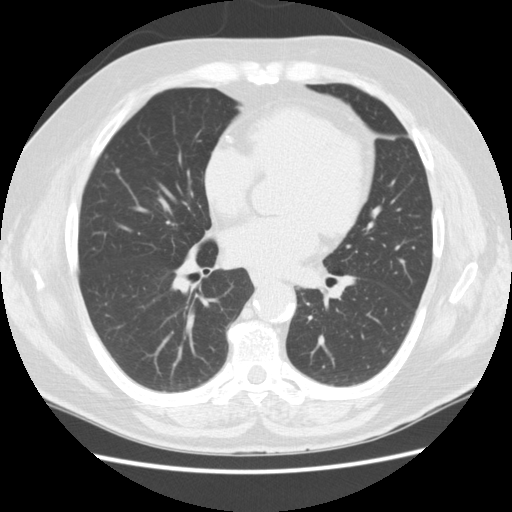
Axial chest CT slice 76 of 148 (counted from the lowest slice); 2.50 mm thick, image width 360 mm. Two pulmonary nodules are outlined on this slice; from the image's left to its right: (1) Pulmonary nodule outlined by all four readers, three of them on this slice; box left=105, top=154, right=108, bottom=160 (the union of the readers' outlines on this slice); the three outlines give a longest diameter on this slice between 2.5 and 4.4 mm. The readers' ratings, as ranges where they differ, for the whole nodule: texture from 4/5 to 5/5 (solid) across the four readers; margin from 4/5 to 5/5 (circumscribed) across the four readers; sphericity 5/5 (round), all four readers agreeing; calcification absent from all four readers; internal structure soft tissue, all four readers agreeing; subtlety 3–5/5 (the readers disagree); malignancy likelihood 1–2/5 (the readers disagree). (2) Pulmonary nodule outlined by three of the four readers; box left=115, top=167, right=121, bottom=173 (the union of the readers' outlines on this slice); median longest diameter on this slice 4.5 mm (readers' outlines 3.5–5.5 mm). Median ratings and the readers' spread, for the whole nodule: median texture 5/5 (solid) (readers ranged 4/5 to 5/5 (solid)); margin 4/5 at the median of three readers, spread 4/5 to 5/5 (circumscribed); sphericity 5/5 (round) at the median of three readers, spread 4/5 to 5/5 (round); calcification absent from all three readers; internal structure soft tissue from all three readers; subtlety 3/5 at the median of three readers, spread 2–4; malignancy likelihood 2/5 from all three readers. Scale key (1–5): texture non-solid→solid, margin indistinct→circumscribed, sphericity linear→round, subtlety extremely subtle→obvious, malignancy likelihood highly unlikely→highly suspicious of cancer. Box edges are in pixels from the top-left corner of the image.
Scan settings: 120 kVp, STANDARD reconstruction kernel.